One axial slice (61 of 163, counting up from the lowest) of a chest CT acquired at 120 kVp with the STANDARD kernel; the image is 340 mm wide and the slice is 2.50 mm thick.
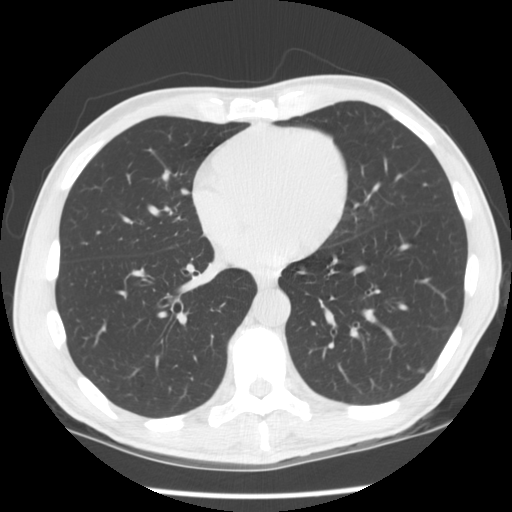
Pulmonary nodule at left=417, top=368, right=424, bottom=373 (box = the one reader's outline on this slice), outlined by two of the four readers, one of them on this slice; longest diameter on this slice 4.8 mm. Ratings, median across the readers with their spread, for the whole nodule: texture 5/5 (solid), both readers agreeing; median margin 4.5/5 (readers ranged 4/5 to 5/5 (circumscribed)); sphericity 4.5/5 at the median of two readers, spread 4/5 to 5/5 (round); calcification absent from both readers; internal structure soft tissue, both readers agreeing; subtlety 3/5 from both readers; malignancy likelihood 2/5, both readers agreeing. Scale key (1–5): texture non-solid→solid, margin indistinct→circumscribed, sphericity linear→round, subtlety extremely subtle→obvious, malignancy likelihood highly unlikely→highly suspicious of cancer. Box edges are in pixels from the top-left corner of the image.